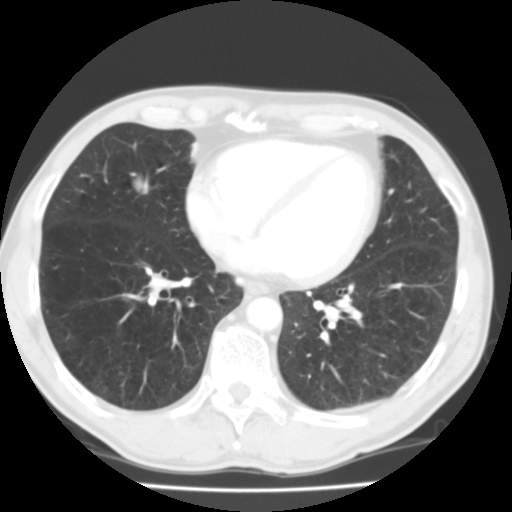
This is axial slice 46 of 119 (slice 1 is the lowest) of a chest CT; the image is 328 mm wide and the slice is 3.00 mm thick. Pulmonary nodule at left=131, top=173, right=149, bottom=196 (box = the union of the readers' outlines on this slice), outlined by all four readers; median longest diameter on this slice 13.5 mm (readers' outlines 10.5–14.4 mm). Ratings, median across the readers with their spread, for the whole nodule: texture 5/5 (solid), all four readers agreeing; margin 4.5/5 at the median of four readers, spread 4/5 to 5/5 (circumscribed); median sphericity 4.5/5 (readers ranged 3/5 (ovoid) to 5/5 (round)); calcification: absent (three), central calcification (one); internal structure soft tissue, all four readers agreeing; subtlety 5/5 at the median of four readers, spread 4–5; median malignancy likelihood 3.5/5 (readers ranged 1–4). Scale key (1–5): texture non-solid→solid, margin indistinct→circumscribed, sphericity linear→round, subtlety extremely subtle→obvious, malignancy likelihood highly unlikely→highly suspicious of cancer. Box edges are in pixels from the top-left corner of the image.
Acquired at 135 kVp and reconstructed with the FC01 kernel.